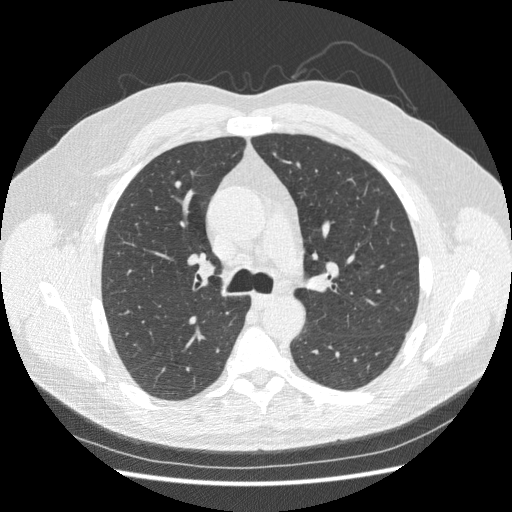
This is axial slice 158 of 250 (slice 1 is the lowest) of a chest CT; the image is 360 mm wide and the slice is 1.25 mm thick. Pulmonary nodule outlined by all four readers; box left=174, top=180, right=182, bottom=189 (the union of the readers' outlines on this slice); longest diameter on this slice 5.7 mm on average over the four outlines (4.7–6.9 mm). The readers' prevailing ratings and who disagreed, for the whole nodule: texture 5/5 (solid) from all four readers; margin split among the readers: 4/5 (two), 5/5 (circumscribed) (two); sphericity 3/5 (ovoid) by two of four readers; the rest gave 4/5 (one), 5/5 (round) (one); calcification absent, all four readers agreeing; internal structure soft tissue from all four readers; subtlety 3/5 by two of four readers; the rest gave 4/5 (one), 5/5 (one); malignancy likelihood 3/5 by two of four readers; the rest gave 2/5 (one), 4/5 (one). Scale key (1–5): texture non-solid→solid, margin indistinct→circumscribed, sphericity linear→round, subtlety extremely subtle→obvious, malignancy likelihood highly unlikely→highly suspicious of cancer. Box edges are in pixels from the top-left corner of the image.
Tube voltage 120 kVp; convolution kernel STANDARD.